One axial slice (117 of 250, counting up from the lowest) of a chest CT acquired at 120 kVp with the BONE kernel; the image is 300 mm wide and the slice is 1.25 mm thick.
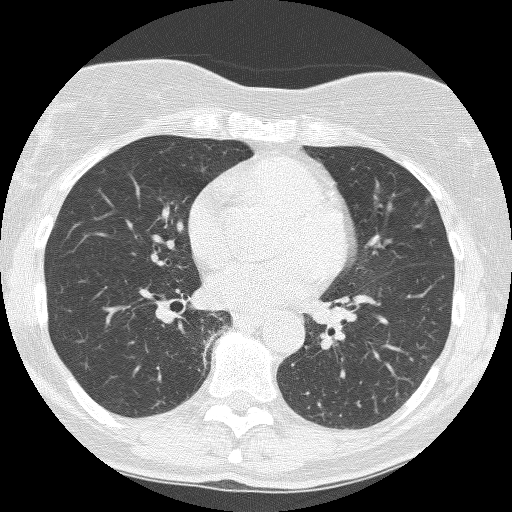
Pulmonary nodule outlined by two of the four readers, one of them on this slice; box left=424, top=194, right=433, bottom=204 (the one reader's outline on this slice); longest diameter on this slice 7.2 mm. The readers' ratings, as ranges where they differ, for the whole nodule: texture from 3/5 (part-solid) to 5/5 (solid) across the two readers; margin from 2/5 to 5/5 (circumscribed) across the two readers; sphericity from 3/5 (ovoid) to 4/5 across the two readers; calcification absent from both readers; internal structure soft tissue, both readers agreeing; subtlety 4/5, both readers agreeing; malignancy likelihood from 3/5 to 4/5 across the two readers. Scale key (1–5): texture non-solid→solid, margin indistinct→circumscribed, sphericity linear→round, subtlety extremely subtle→obvious, malignancy likelihood highly unlikely→highly suspicious of cancer. Box edges are in pixels from the top-left corner of the image.